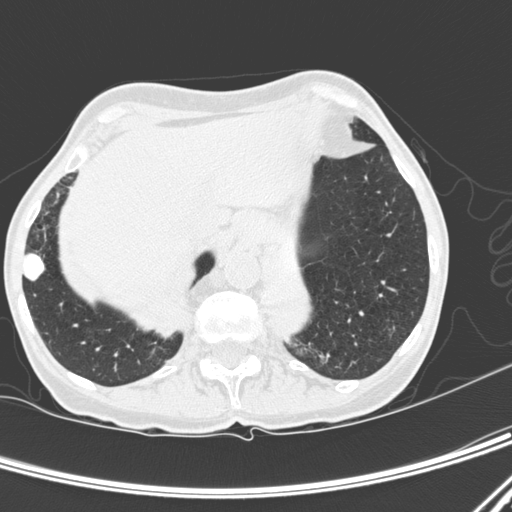
Axial slice 54 of 300 of a chest CT (slice 1 is the lowest), reconstructed with the D kernel at 120 kVp; 1.00 mm slice thickness and 311 mm image width.
Pulmonary nodule, outlined by all four readers. Box on this slice left=22, top=253, right=46, bottom=281, the union of the readers' outlines on this slice; median longest diameter on this slice 17.5 mm (readers' outlines 16.4–18.5 mm). Ratings, median across the readers with their spread, for the whole nodule: texture 5/5 (solid) from all four readers; margin 5/5 (circumscribed) from all four readers; sphericity 4/5 at the median of four readers, spread 4/5 to 5/5 (round); calcification: solid calcification (three), absent (one); internal structure soft tissue from all four readers; subtlety 5/5 from all four readers; malignancy likelihood 1/5 at the median of four readers, spread 1–4. Scale key (1–5): texture non-solid→solid, margin indistinct→circumscribed, sphericity linear→round, subtlety extremely subtle→obvious, malignancy likelihood highly unlikely→highly suspicious of cancer. Box edges are in pixels from the top-left corner of the image.